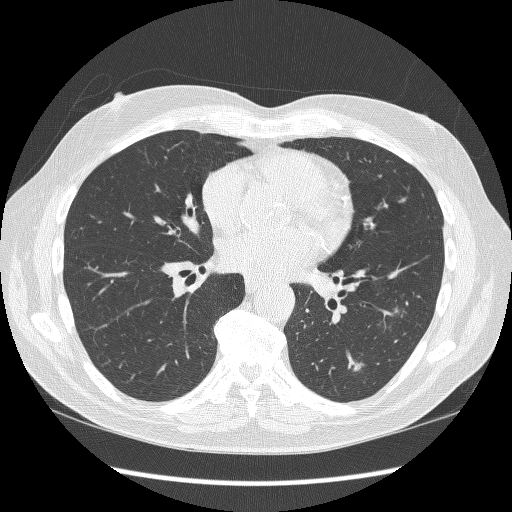
Axial chest CT slice 161 of 298 (counted from the lowest slice); tube voltage 120 kVp, convolution kernel BONE; slices 1.25 mm thick, image width 368 mm.
Pulmonary nodule at left=353, top=362, right=366, bottom=372 (box = the union of the readers' outlines on this slice), outlined by three of the four readers; longest diameter on this slice 9.1 mm on average over the three outlines (7.2–11.4 mm). The readers' prevailing ratings and who disagreed, for the whole nodule: texture split among the readers: 3/5 (part-solid) (one), 4/5 (one), 5/5 (solid) (one); margin split among the readers: 2/5 (one), 3/5 (one), 4/5 (one); most readers (two of three) put sphericity at 3/5 (ovoid), others 2/5 (one); calcification absent from all three readers; internal structure soft tissue from all three readers; subtlety 4/5 by two of three readers; the rest gave 3/5 (one); malignancy likelihood 4/5 by two of three readers; the rest gave 2/5 (one). Scale key (1–5): texture non-solid→solid, margin indistinct→circumscribed, sphericity linear→round, subtlety extremely subtle→obvious, malignancy likelihood highly unlikely→highly suspicious of cancer. Box edges are in pixels from the top-left corner of the image.